One axial slice (49 of 145, counting up from the lowest) of a chest CT acquired at 120 kVp with the STANDARD kernel; the image is 320 mm wide and the slice is 2.50 mm thick.
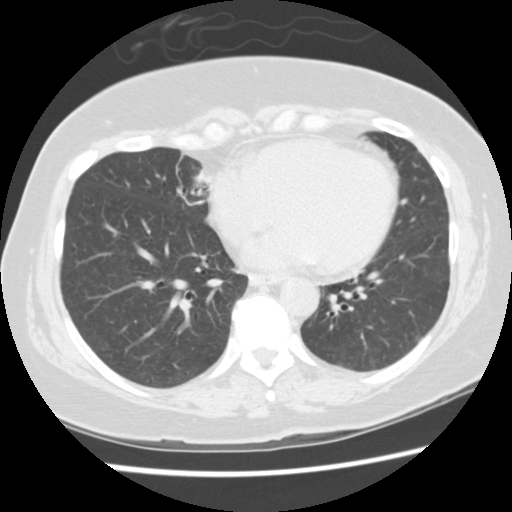
Pulmonary nodule outlined by one of the four readers; box left=415, top=334, right=421, bottom=341 (that reader's outline on this slice); longest diameter on this slice 4.9 mm. Ratings by that reader, for the whole nodule: texture 1/5 (non-solid); margin 1/5 (indistinct); sphericity 3/5 (ovoid); calcification absent; internal structure soft tissue; subtlety 5/5; malignancy likelihood 2/5. Scale key (1–5): texture non-solid→solid, margin indistinct→circumscribed, sphericity linear→round, subtlety extremely subtle→obvious, malignancy likelihood highly unlikely→highly suspicious of cancer. Box edges are in pixels from the top-left corner of the image.